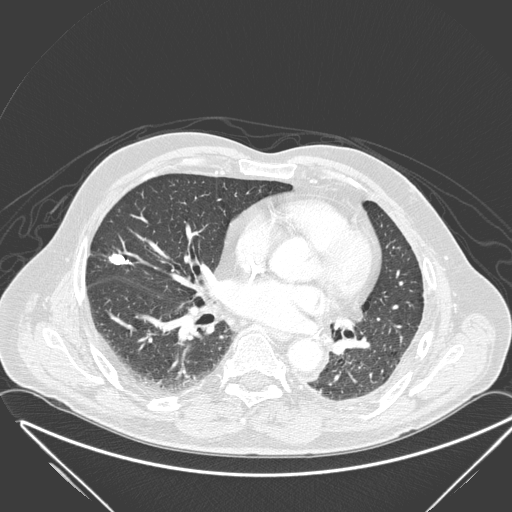
This is axial slice 106 of 280 (slice 1 is the lowest) of a chest CT; the image is 425 mm wide and the slice is 1.00 mm thick. Pulmonary nodule at left=108, top=254, right=132, bottom=266 (box = the union of the readers' outlines on this slice), outlined by all four readers; longest diameter on this slice 18.5 mm on average over the four outlines (15.7–21.0 mm). Ratings, by the readers' most common answer with dissent counted, for the whole nodule: texture 5/5 (solid) from all four readers; margin split among the readers: 4/5 (two), 5/5 (circumscribed) (two); sphericity split among the readers: 3/5 (ovoid) (two), 5/5 (round) (two); calcification split among the readers: absent (two), solid calcification (two); internal structure soft tissue, all four readers agreeing; subtlety 5/5 from all four readers; malignancy likelihood split among the readers: 1/5 (two), 5/5 (two). Scale key (1–5): texture non-solid→solid, margin indistinct→circumscribed, sphericity linear→round, subtlety extremely subtle→obvious, malignancy likelihood highly unlikely→highly suspicious of cancer. Box edges are in pixels from the top-left corner of the image.
Tube voltage 120 kVp; convolution kernel D.